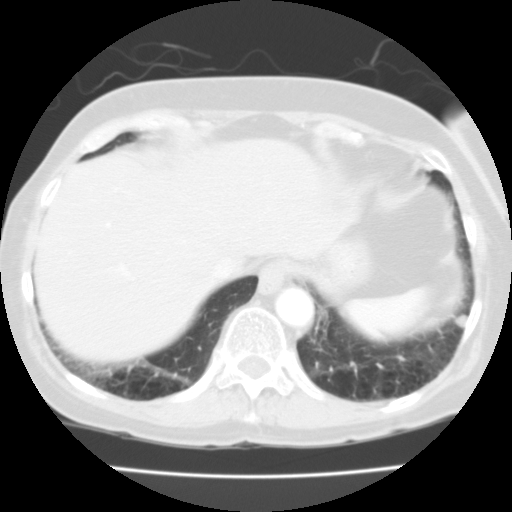
Axial chest CT slice 30 of 109 (counted from the lowest slice); 3.00 mm thick, image width 314 mm. Pulmonary nodule outlined by all four readers; box left=455, top=314, right=467, bottom=327 (the union of the readers' outlines on this slice); median longest diameter on this slice 7.9 mm (readers' outlines 7.6–8.2 mm). Median ratings and the readers' spread, for the whole nodule: texture 5/5 (solid) at the median of four readers, spread 4/5 to 5/5 (solid); margin 4/5 at the median of four readers, spread 3/5 to 5/5 (circumscribed); median sphericity 3.5/5 (readers ranged 3/5 (ovoid) to 5/5 (round)); calcification absent, all four readers agreeing; internal structure soft tissue from all four readers; subtlety 2.5/5 at the median of four readers, spread 2–4; median malignancy likelihood 2.5/5 (readers ranged 2–4). Scale key (1–5): texture non-solid→solid, margin indistinct→circumscribed, sphericity linear→round, subtlety extremely subtle→obvious, malignancy likelihood highly unlikely→highly suspicious of cancer. Box edges are in pixels from the top-left corner of the image.
Acquired at 135 kVp and reconstructed with the FC01 kernel.